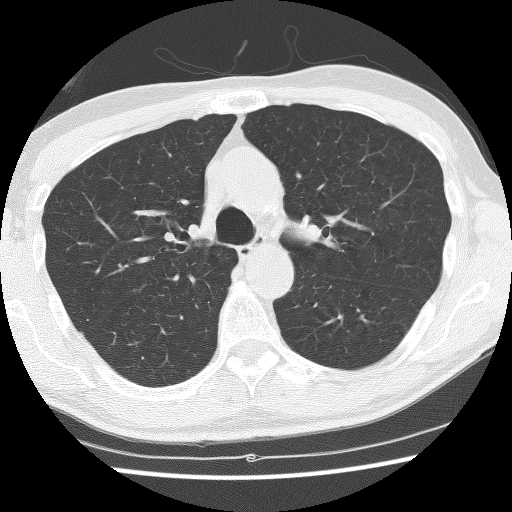
Slice 102/144 of a chest CT, counting up from the lowest; image width 316 mm, slice thickness 2.50 mm. This slice carries no reader outline of a nodule 3 mm or larger.
Scan settings: 140 kVp, BONE reconstruction kernel.